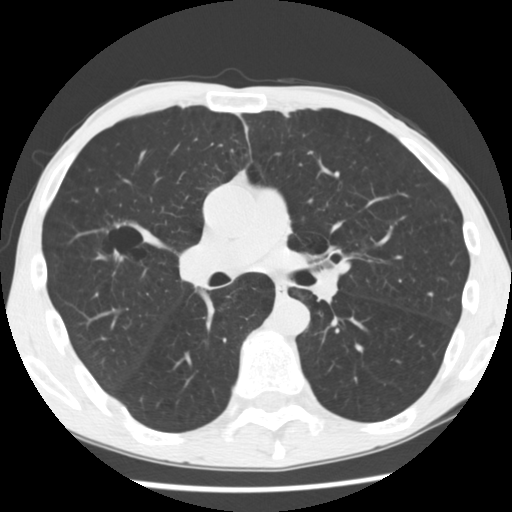
Axial slice 160 of 292 of a chest CT (slice 1 is the lowest), reconstructed with the STANDARD kernel at 120 kVp; 2.50 mm slice thickness and 330 mm image width.
Pulmonary nodule, outlined three times (the source holds two more outlines, not used), one of them on this slice. Box on this slice left=113, top=221, right=131, bottom=261, the one reader's outline on this slice; longest diameter on this slice 27.1 mm. The readers' ratings, as ranges where they differ, for the whole nodule: texture 5/5 (solid), all three readers agreeing; margin from 2/5 to 4/5 across the three readers; sphericity from 2/5 to 4/5 across the three readers; calcification absent, all three readers agreeing; internal structure soft tissue from all three readers; subtlety 4–5/5 (the readers disagree); malignancy likelihood 3–5/5 (the readers disagree). Scale key (1–5): texture non-solid→solid, margin indistinct→circumscribed, sphericity linear→round, subtlety extremely subtle→obvious, malignancy likelihood highly unlikely→highly suspicious of cancer. Box edges are in pixels from the top-left corner of the image.